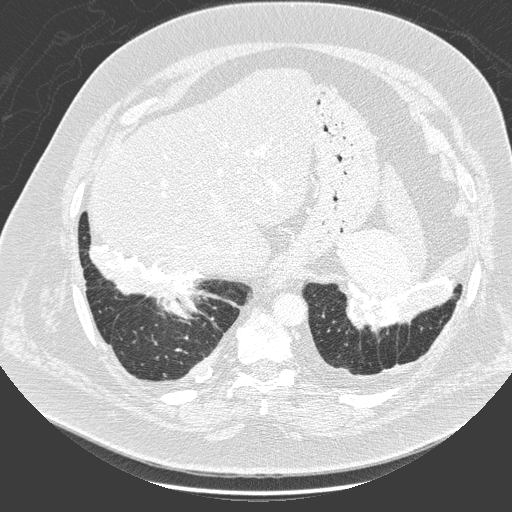
Axial slice 37 of 280 of a chest CT (slice 1 is the lowest), reconstructed with the D kernel at 140 kVp; 1.00 mm slice thickness and 410 mm image width.
Pulmonary nodule outlined by one of the four readers; box left=159, top=292, right=194, bottom=319 (that reader's outline on this slice); longest diameter on this slice 30.1 mm. Ratings by that reader, for the whole nodule: texture 5/5 (solid); margin 4/5; sphericity 5/5 (round); calcification non-central calcification; internal structure soft tissue; subtlety 5/5; malignancy likelihood 5/5. Scale key (1–5): texture non-solid→solid, margin indistinct→circumscribed, sphericity linear→round, subtlety extremely subtle→obvious, malignancy likelihood highly unlikely→highly suspicious of cancer. Box edges are in pixels from the top-left corner of the image.